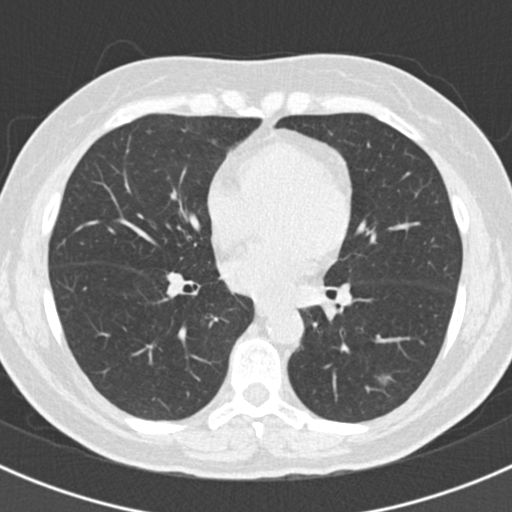
Chest CT, axial plane, 120 kVp, kernel B30f. Slice 95/193 from the bottom of the scan; thickness 2.00 mm; image width 310 mm.
Pulmonary nodule outlined by three of the four readers; box left=374, top=374, right=396, bottom=387 (the union of the readers' outlines on this slice); longest diameter on this slice 12.0 mm on average over the three outlines (10.6–13.6 mm). Ratings, by the readers' most common answer with dissent counted, for the whole nodule: texture split among the readers: 1/5 (non-solid) (one), 2/5 (one), 3/5 (part-solid) (one); most readers (two of three) put margin at 3/5, others 2/5 (one); sphericity 4/5 by two of three readers; the rest gave 2/5 (one); calcification absent from all three readers; internal structure soft tissue, all three readers agreeing; subtlety split among the readers: 2/5 (one), 3/5 (one), 5/5 (one); malignancy likelihood 3/5, all three readers agreeing. Scale key (1–5): texture non-solid→solid, margin indistinct→circumscribed, sphericity linear→round, subtlety extremely subtle→obvious, malignancy likelihood highly unlikely→highly suspicious of cancer. Box edges are in pixels from the top-left corner of the image.